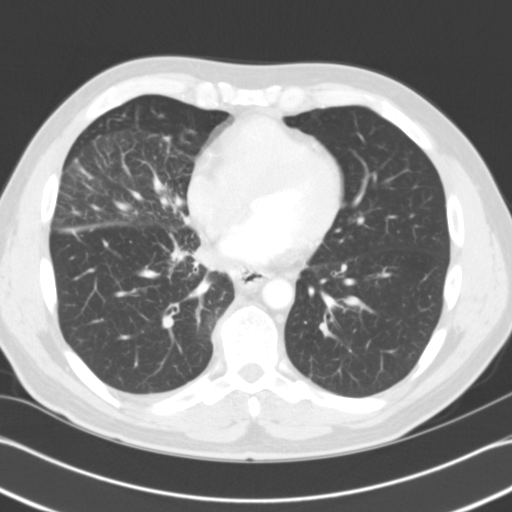
One axial slice (55 of 121, counting up from the lowest) of a chest CT acquired at 120 kVp with the B31f kernel; the image is 345 mm wide and the slice is 3.00 mm thick.
Pulmonary nodule outlined by one of the four readers; box left=80, top=168, right=92, bottom=179 (that reader's outline on this slice); longest diameter on this slice 11.0 mm. That reader's ratings, for the whole nodule: texture 4/5; margin 3/5; sphericity 2/5; calcification absent; internal structure soft tissue; subtlety 5/5; malignancy likelihood 2/5. Scale key (1–5): texture non-solid→solid, margin indistinct→circumscribed, sphericity linear→round, subtlety extremely subtle→obvious, malignancy likelihood highly unlikely→highly suspicious of cancer. Box edges are in pixels from the top-left corner of the image.